Axial chest CT slice 474 of 764 (counted from the lowest slice); tube voltage 120 kVp, convolution kernel B31f; slices 1.00 mm thick, image width 331 mm.
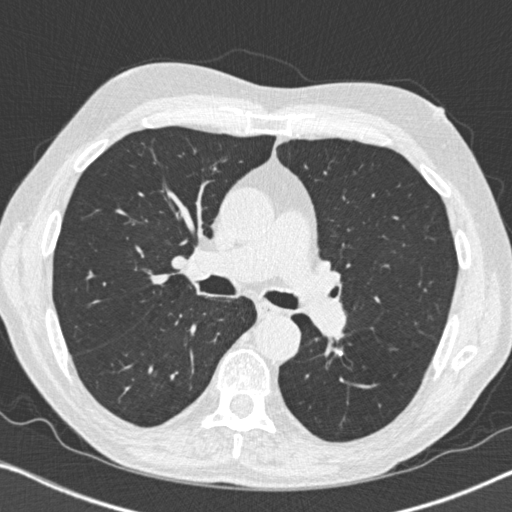
Pulmonary nodule outlined by one of the four readers; box left=339, top=351, right=343, bottom=355 (that reader's outline on this slice); longest diameter on this slice 3.2 mm. Ratings by that reader, for the whole nodule: texture 5/5 (solid); margin 5/5 (circumscribed); sphericity 3/5 (ovoid); calcification solid calcification; internal structure soft tissue; subtlety 5/5; malignancy likelihood 1/5. Scale key (1–5): texture non-solid→solid, margin indistinct→circumscribed, sphericity linear→round, subtlety extremely subtle→obvious, malignancy likelihood highly unlikely→highly suspicious of cancer. Box edges are in pixels from the top-left corner of the image.